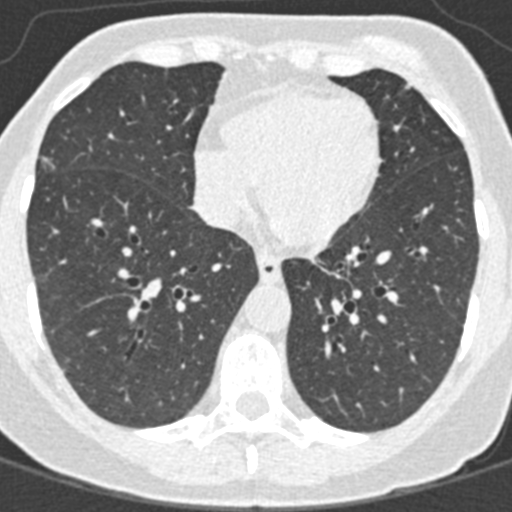
Axial slice 131 of 376 of a chest CT (slice 1 is the lowest), reconstructed with the B30f kernel at 120 kVp; 0.75 mm slice thickness and 236 mm image width.
Pulmonary nodule, outlined by one of the four readers. Box on this slice left=405, top=84, right=411, bottom=90, that reader's outline on this slice; longest diameter on this slice 3.1 mm. That reader's ratings, for the whole nodule: texture 5/5 (solid); margin 5/5 (circumscribed); sphericity 5/5 (round); calcification absent; internal structure soft tissue; subtlety 5/5; malignancy likelihood 3/5. Scale key (1–5): texture non-solid→solid, margin indistinct→circumscribed, sphericity linear→round, subtlety extremely subtle→obvious, malignancy likelihood highly unlikely→highly suspicious of cancer. Box edges are in pixels from the top-left corner of the image.